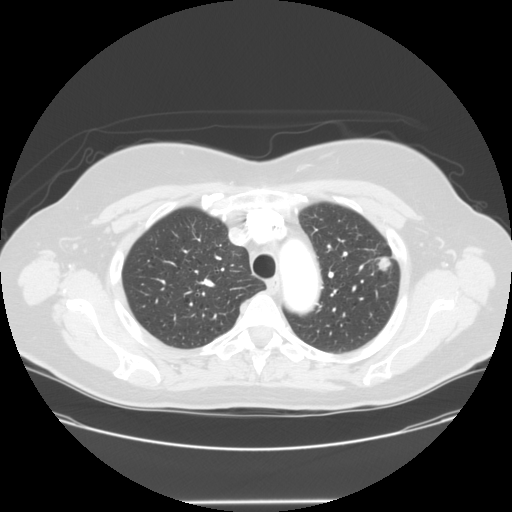
Axial slice 108 of 138 of a chest CT (slice 1 is the lowest), reconstructed with the STANDARD kernel at 120 kVp; 2.50 mm slice thickness and 400 mm image width.
Pulmonary nodule at left=375, top=256, right=392, bottom=272 (box = the union of the readers' outlines on this slice), outlined by all four readers; longest diameter on this slice 12.4–13.4 mm across the four outlines. Ratings across the readers, for the whole nodule: texture from 4/5 to 5/5 (solid) across the four readers; margin from 3/5 to 4/5 across the four readers; sphericity from 3/5 (ovoid) to 5/5 (round) across the four readers; calcification absent, all four readers agreeing; internal structure soft tissue from all four readers; subtlety 5/5, all four readers agreeing; malignancy likelihood 4–5/5 (the readers disagree). Scale key (1–5): texture non-solid→solid, margin indistinct→circumscribed, sphericity linear→round, subtlety extremely subtle→obvious, malignancy likelihood highly unlikely→highly suspicious of cancer. Box edges are in pixels from the top-left corner of the image.